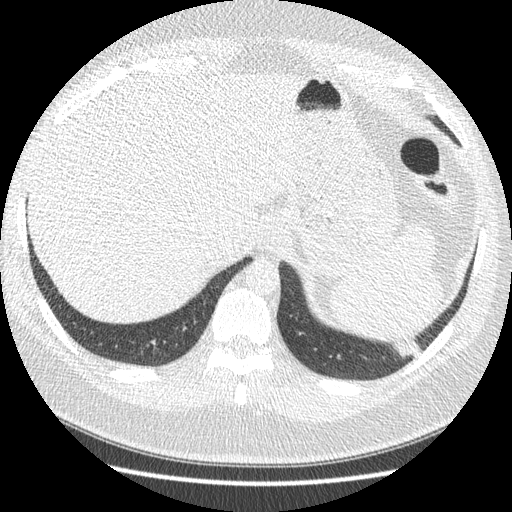
Axial chest CT slice 38 of 421 (counted from the lowest slice); 1.25 mm thick, image width 360 mm. Pulmonary nodule, outlined four times (the source holds four more outlines, not used). Box on this slice left=391, top=338, right=424, bottom=358, the union of the readers' outlines on this slice; longest diameter on this slice 20.3–24.2 mm across the four outlines. The readers' ratings, as ranges where they differ, for the whole nodule: texture from 4/5 to 5/5 (solid) across the four readers; margin from 3/5 to 4/5 across the four readers; sphericity from 2/5 to 4/5 across the four readers; calcification absent, all four readers agreeing; internal structure soft tissue from all four readers; subtlety rated between 4 and 5 out of 5 by the four readers; malignancy likelihood from 2/5 to 5/5 across the four readers. Scale key (1–5): texture non-solid→solid, margin indistinct→circumscribed, sphericity linear→round, subtlety extremely subtle→obvious, malignancy likelihood highly unlikely→highly suspicious of cancer. Box edges are in pixels from the top-left corner of the image.
Acquired at 120 kVp and reconstructed with the STANDARD kernel.